Chest CT, axial plane, 120 kVp, kernel B45f. Slice 128/327 from the bottom of the scan; thickness 1.00 mm; image width 340 mm.
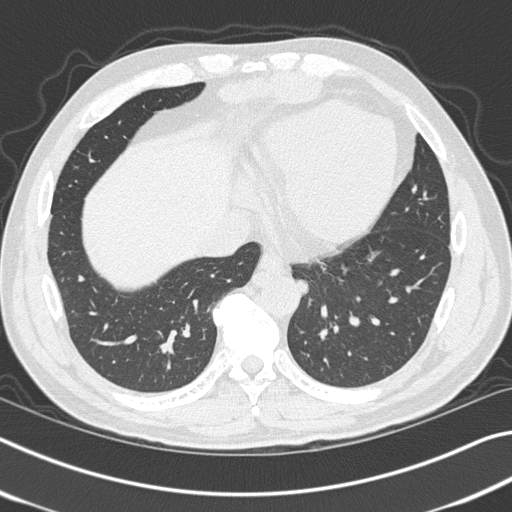
Pulmonary nodule outlined by three of the four readers; box left=295, top=279, right=309, bottom=297 (the union of the readers' outlines on this slice); longest diameter on this slice 12.2 mm on average over the three outlines (11.6–13.3 mm). Ratings, by the readers' most common answer with dissent counted, for the whole nodule: texture 5/5 (solid) from all three readers; margin 5/5 (circumscribed) by two of three readers; the rest gave 4/5 (one); sphericity split among the readers: 3/5 (ovoid) (one), 4/5 (one), 5/5 (round) (one); calcification absent, all three readers agreeing; internal structure soft tissue, all three readers agreeing; subtlety split among the readers: 1/5 (one), 3/5 (one), 4/5 (one); malignancy likelihood 4/5 by two of three readers; the rest gave 2/5 (one). Scale key (1–5): texture non-solid→solid, margin indistinct→circumscribed, sphericity linear→round, subtlety extremely subtle→obvious, malignancy likelihood highly unlikely→highly suspicious of cancer. Box edges are in pixels from the top-left corner of the image.